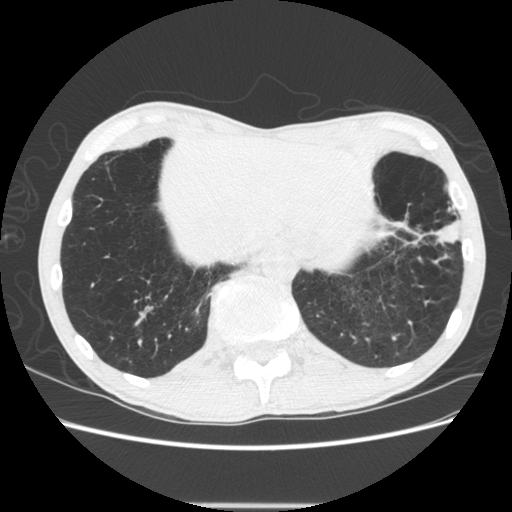
Axial chest CT slice 127 of 605 (counted from the lowest slice); 1.25 mm thick, image width 360 mm. Pulmonary nodule, outlined by one of the four readers. Box on this slice left=435, top=218, right=461, bottom=245, that reader's outline on this slice; longest diameter on this slice 23.5 mm. That reader's ratings, for the whole nodule: texture 4/5; margin 4/5; sphericity 2/5; calcification absent; internal structure soft tissue; subtlety 5/5; malignancy likelihood 4/5. Scale key (1–5): texture non-solid→solid, margin indistinct→circumscribed, sphericity linear→round, subtlety extremely subtle→obvious, malignancy likelihood highly unlikely→highly suspicious of cancer. Box edges are in pixels from the top-left corner of the image.
Acquired at 120 kVp and reconstructed with the STANDARD kernel.